One axial slice (57 of 315, counting up from the lowest) of a chest CT acquired at 120 kVp with the B kernel; the image is 425 mm wide and the slice is 2.00 mm thick.
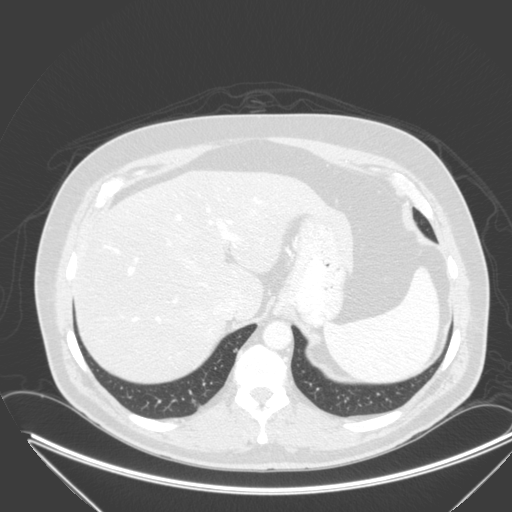
Pulmonary nodule outlined by all four readers; box left=232, top=348, right=238, bottom=352 (the union of the readers' outlines on this slice); median longest diameter on this slice 4.4 mm (readers' outlines 4.2–5.6 mm). Ratings, median across the readers with their spread, for the whole nodule: texture 5/5 (solid), all four readers agreeing; margin 5/5 (circumscribed) from all four readers; median sphericity 4.5/5 (readers ranged 4/5 to 5/5 (round)); calcification: solid calcification (three), absent (one); internal structure soft tissue from all four readers; subtlety 4.5/5 at the median of four readers, spread 1–5; median malignancy likelihood 1/5 (readers ranged 1–3). Scale key (1–5): texture non-solid→solid, margin indistinct→circumscribed, sphericity linear→round, subtlety extremely subtle→obvious, malignancy likelihood highly unlikely→highly suspicious of cancer. Box edges are in pixels from the top-left corner of the image.